Axial chest CT slice 152 of 240 (counted from the lowest slice); tube voltage 120 kVp, convolution kernel BONE; slices 1.25 mm thick, image width 360 mm.
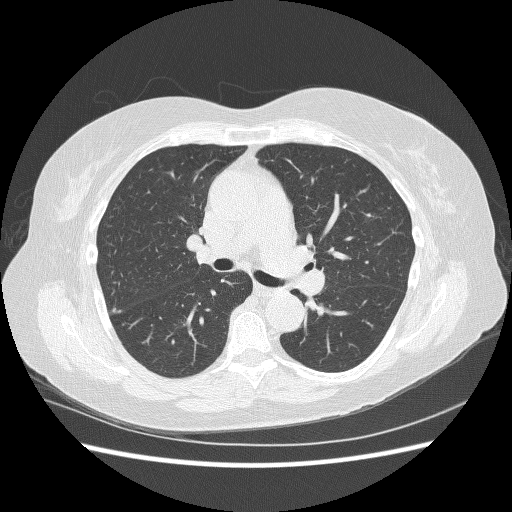
Pulmonary nodule at left=112, top=308, right=122, bottom=313 (box = that reader's outline on this slice), outlined by one of the four readers; longest diameter on this slice 7.3 mm. That reader's ratings, for the whole nodule: texture 5/5 (solid); margin 5/5 (circumscribed); sphericity 3/5 (ovoid); calcification absent; internal structure soft tissue; subtlety 4/5; malignancy likelihood 2/5. Scale key (1–5): texture non-solid→solid, margin indistinct→circumscribed, sphericity linear→round, subtlety extremely subtle→obvious, malignancy likelihood highly unlikely→highly suspicious of cancer. Box edges are in pixels from the top-left corner of the image.